Axial chest CT slice 305 of 557 (counted from the lowest slice); tube voltage 120 kVp, convolution kernel STANDARD; slices 1.25 mm thick, image width 360 mm.
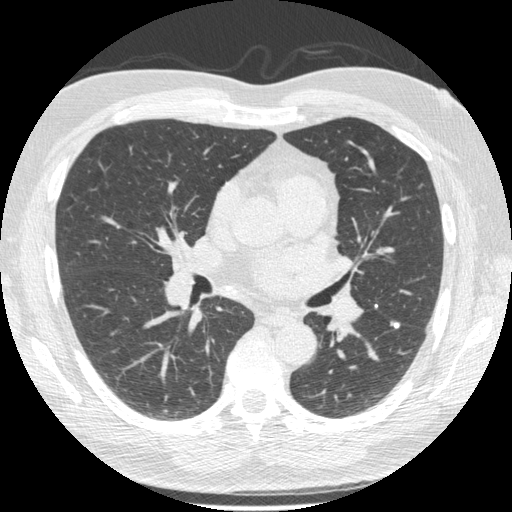
Pulmonary nodule, outlined by all four readers. Box on this slice left=389, top=320, right=401, bottom=329, the union of the readers' outlines on this slice; longest diameter on this slice 5.4–8.2 mm across the four outlines. Ratings across the readers, for the whole nodule: texture 5/5 (solid), all four readers agreeing; margin from 4/5 to 5/5 (circumscribed) across the four readers; sphericity from 2/5 to 5/5 (round) across the four readers; calcification split among the readers: non-central calcification (two), solid calcification (two); internal structure soft tissue, all four readers agreeing; subtlety 3–5/5 (the readers disagree); malignancy likelihood rated between 1 and 2 out of 5 by the four readers. Scale key (1–5): texture non-solid→solid, margin indistinct→circumscribed, sphericity linear→round, subtlety extremely subtle→obvious, malignancy likelihood highly unlikely→highly suspicious of cancer. Box edges are in pixels from the top-left corner of the image.